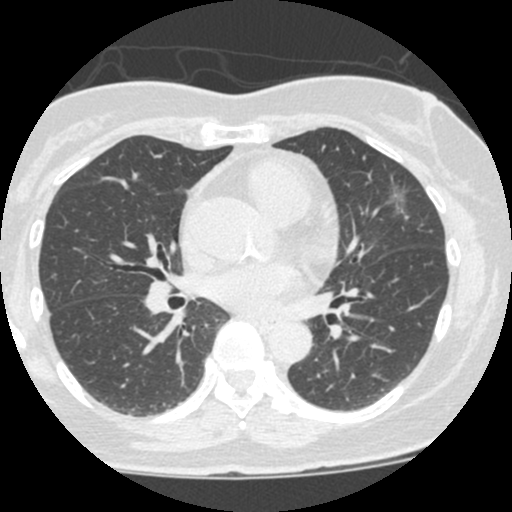
Axial chest CT slice 272 of 490 (counted from the lowest slice); tube voltage 120 kVp, convolution kernel STANDARD; slices 1.25 mm thick, image width 280 mm.
Pulmonary nodule, outlined by two of the four readers. Box on this slice left=385, top=172, right=410, bottom=221, the union of the readers' outlines on this slice; the two outlines give a longest diameter on this slice between 23.2 and 24.6 mm. The readers' ratings, as ranges where they differ, for the whole nodule: texture 1/5 (non-solid) from both readers; margin from 1/5 (indistinct) to 2/5 across the two readers; sphericity from 2/5 to 5/5 (round) across the two readers; calcification absent, both readers agreeing; internal structure soft tissue, both readers agreeing; subtlety rated between 1 and 5 out of 5 by the two readers; malignancy likelihood from 2/5 to 3/5 across the two readers. Scale key (1–5): texture non-solid→solid, margin indistinct→circumscribed, sphericity linear→round, subtlety extremely subtle→obvious, malignancy likelihood highly unlikely→highly suspicious of cancer. Box edges are in pixels from the top-left corner of the image.